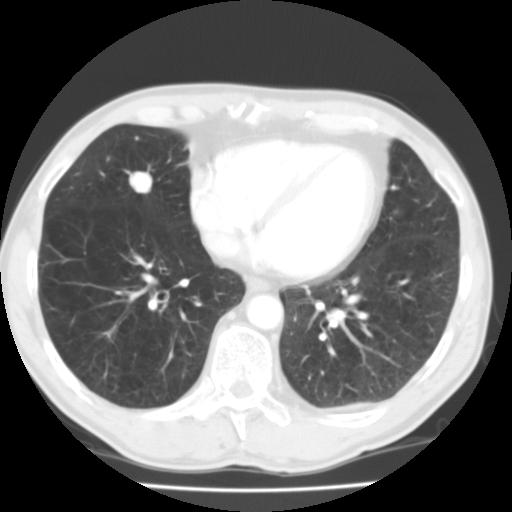
Chest CT, axial plane, 135 kVp, kernel FC01. Slice 44/119 from the bottom of the scan; thickness 3.00 mm; image width 328 mm.
Pulmonary nodule at left=128, top=171, right=154, bottom=194 (box = the union of the readers' outlines on this slice), outlined by all four readers; median longest diameter on this slice 17.4 mm (readers' outlines 17.3–17.4 mm). Median ratings and the readers' spread, for the whole nodule: texture 5/5 (solid) from all four readers; median margin 4.5/5 (readers ranged 4/5 to 5/5 (circumscribed)); sphericity 4.5/5 at the median of four readers, spread 3/5 (ovoid) to 5/5 (round); calcification: absent (three), central calcification (one); internal structure soft tissue from all four readers; median subtlety 5/5 (readers ranged 4–5); median malignancy likelihood 3.5/5 (readers ranged 1–4). Scale key (1–5): texture non-solid→solid, margin indistinct→circumscribed, sphericity linear→round, subtlety extremely subtle→obvious, malignancy likelihood highly unlikely→highly suspicious of cancer. Box edges are in pixels from the top-left corner of the image.